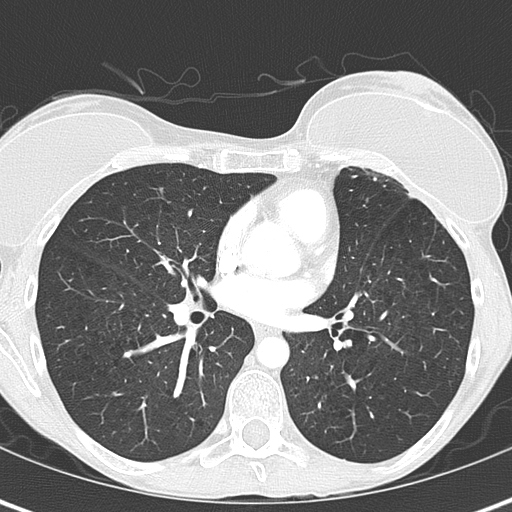
Slice 195/345 of a chest CT, counting up from the lowest; image width 277 mm, slice thickness 2.00 mm. Pulmonary nodule at left=342, top=339, right=352, bottom=349 (box = the union of the readers' outlines on this slice), outlined by all four readers; longest diameter on this slice 5.3 mm on average over the four outlines (4.7–6.3 mm). The readers' prevailing ratings and who disagreed, for the whole nodule: texture 5/5 (solid), all four readers agreeing; margin 5/5 (circumscribed), all four readers agreeing; sphericity split among the readers: 4/5 (two), 5/5 (round) (two); calcification split among the readers: laminated calcification (two), solid calcification (two); internal structure soft tissue from all four readers; subtlety 5/5 by two of four readers; the rest gave 2/5 (one), 3/5 (one); malignancy likelihood 1/5, all four readers agreeing. Scale key (1–5): texture non-solid→solid, margin indistinct→circumscribed, sphericity linear→round, subtlety extremely subtle→obvious, malignancy likelihood highly unlikely→highly suspicious of cancer. Box edges are in pixels from the top-left corner of the image.
Tube voltage 120 kVp; convolution kernel B70f.